Axial slice 105 of 124 of a chest CT (slice 1 is the lowest), reconstructed with the FC01 kernel at 135 kVp; 3.00 mm slice thickness and 437 mm image width.
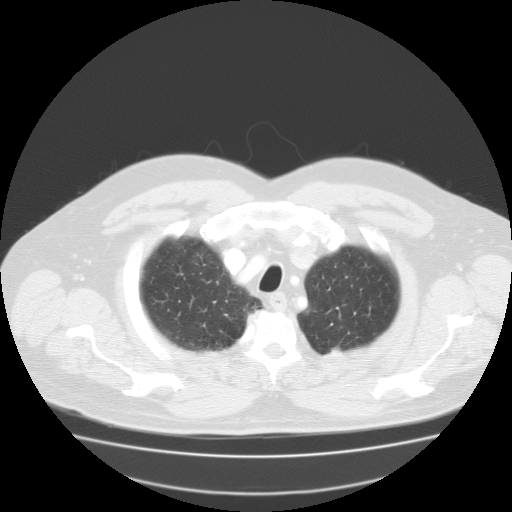
Pulmonary nodule at left=332, top=346, right=340, bottom=352 (box = the union of the readers' outlines on this slice), outlined by all four readers, two of them on this slice; median longest diameter on this slice 7.1 mm (readers' outlines 6.5–7.6 mm). Ratings, median across the readers with their spread, for the whole nodule: texture 5/5 (solid) from all four readers; margin 4.5/5 at the median of four readers, spread 4/5 to 5/5 (circumscribed); sphericity 4/5 at the median of four readers, spread 3/5 (ovoid) to 5/5 (round); calcification absent, all four readers agreeing; internal structure soft tissue, all four readers agreeing; median subtlety 4.5/5 (readers ranged 4–5); malignancy likelihood 3.5/5 at the median of four readers, spread 3–4. Scale key (1–5): texture non-solid→solid, margin indistinct→circumscribed, sphericity linear→round, subtlety extremely subtle→obvious, malignancy likelihood highly unlikely→highly suspicious of cancer. Box edges are in pixels from the top-left corner of the image.